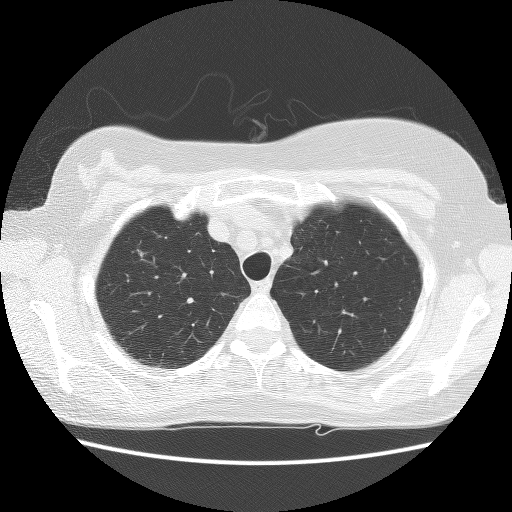
Slice 99/122 of a chest CT, counting up from the lowest; image width 340 mm, slice thickness 2.50 mm. Pulmonary nodule outlined by one of the four readers; box left=138, top=249, right=147, bottom=258 (that reader's outline on this slice); longest diameter on this slice 6.8 mm. Ratings by that reader, for the whole nodule: texture 3/5 (part-solid); margin 2/5; sphericity 3/5 (ovoid); calcification absent; internal structure soft tissue; subtlety 4/5; malignancy likelihood 3/5. Scale key (1–5): texture non-solid→solid, margin indistinct→circumscribed, sphericity linear→round, subtlety extremely subtle→obvious, malignancy likelihood highly unlikely→highly suspicious of cancer. Box edges are in pixels from the top-left corner of the image.
Scan settings: 140 kVp, BONE reconstruction kernel.